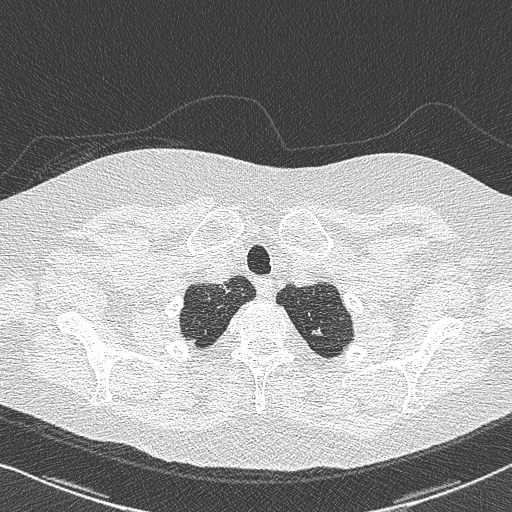
One axial slice (663 of 733, counting up from the lowest) of a chest CT acquired at 120 kVp with the B50f kernel; the image is 326 mm wide and the slice is 0.60 mm thick.
Pulmonary nodule at left=311, top=325, right=326, bottom=336 (box = the union of the readers' outlines on this slice), outlined by three of the four readers; longest diameter on this slice 8.6 mm on average over the three outlines (7.9–9.5 mm). Ratings, by the readers' most common answer with dissent counted, for the whole nodule: texture split among the readers: 3/5 (part-solid) (one), 4/5 (one), 5/5 (solid) (one); margin split among the readers: 2/5 (one), 3/5 (one), 4/5 (one); sphericity split among the readers: 2/5 (one), 3/5 (ovoid) (one), 5/5 (round) (one); calcification absent, all three readers agreeing; internal structure soft tissue, all three readers agreeing; subtlety 4/5 by two of three readers; the rest gave 5/5 (one); most readers (two of three) put malignancy likelihood at 4/5, others 3/5 (one). Scale key (1–5): texture non-solid→solid, margin indistinct→circumscribed, sphericity linear→round, subtlety extremely subtle→obvious, malignancy likelihood highly unlikely→highly suspicious of cancer. Box edges are in pixels from the top-left corner of the image.